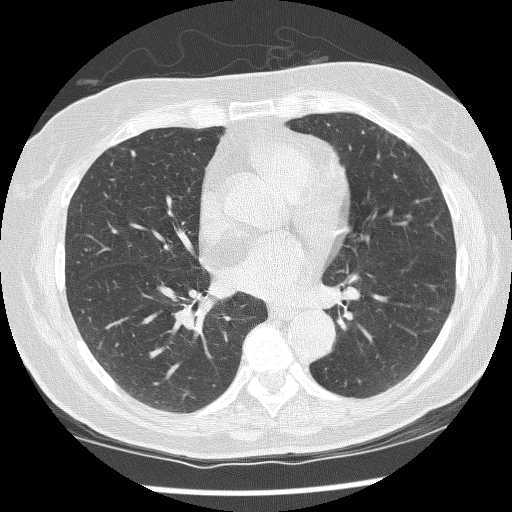
This is axial slice 109 of 225 (slice 1 is the lowest) of a chest CT; the image is 326 mm wide and the slice is 1.25 mm thick. Pulmonary nodule, outlined by two of the four readers. Box on this slice left=130, top=150, right=136, bottom=158, the union of the readers' outlines on this slice; longest diameter on this slice 5.7 mm on average over the two outlines (5.5–6.0 mm). The readers' prevailing ratings and who disagreed, for the whole nodule: texture 5/5 (solid) from both readers; margin split among the readers: 3/5 (one), 5/5 (circumscribed) (one); sphericity split among the readers: 2/5 (one), 4/5 (one); calcification absent from both readers; internal structure soft tissue from both readers; subtlety 4/5, both readers agreeing; malignancy likelihood split among the readers: 2/5 (one), 3/5 (one). Scale key (1–5): texture non-solid→solid, margin indistinct→circumscribed, sphericity linear→round, subtlety extremely subtle→obvious, malignancy likelihood highly unlikely→highly suspicious of cancer. Box edges are in pixels from the top-left corner of the image.
Tube voltage 120 kVp; convolution kernel BONE.